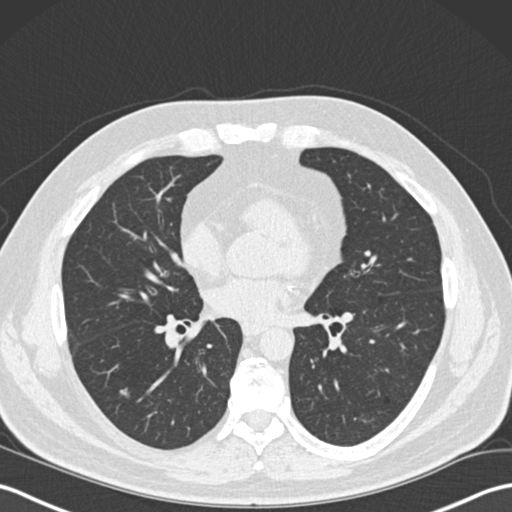
One axial slice (96 of 191, counting up from the lowest) of a chest CT acquired at 120 kVp with the B30f kernel; the image is 350 mm wide and the slice is 2.00 mm thick.
Pulmonary nodule at left=118, top=387, right=130, bottom=398 (box = the union of the readers' outlines on this slice), outlined by all four readers; longest diameter on this slice 8.2 mm on average over the four outlines (6.8–9.9 mm). The readers' prevailing ratings and who disagreed, for the whole nodule: texture 3/5 (part-solid) by two of four readers; the rest gave 4/5 (one), 5/5 (solid) (one); margin 3/5 by two of four readers; the rest gave 2/5 (one), 4/5 (one); sphericity 3/5 (ovoid) from all four readers; calcification absent, all four readers agreeing; internal structure soft tissue, all four readers agreeing; subtlety 2/5 by two of four readers; the rest gave 4/5 (one), 5/5 (one); malignancy likelihood 2/5 by three of four readers; the rest gave 4/5 (one). Scale key (1–5): texture non-solid→solid, margin indistinct→circumscribed, sphericity linear→round, subtlety extremely subtle→obvious, malignancy likelihood highly unlikely→highly suspicious of cancer. Box edges are in pixels from the top-left corner of the image.